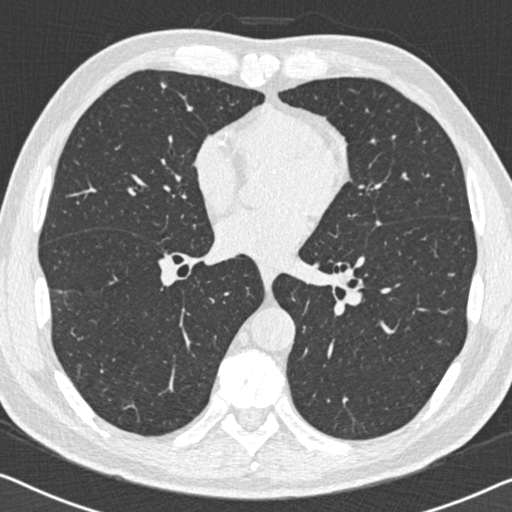
Slice 287/558 of a chest CT, counting up from the lowest; image width 332 mm, slice thickness 0.75 mm. Pulmonary nodule, outlined by two of the four readers. Box on this slice left=159, top=82, right=166, bottom=88, the union of the readers' outlines on this slice; longest diameter on this slice 4.2–6.0 mm across the two outlines. Ratings across the readers, for the whole nodule: texture from 4/5 to 5/5 (solid) across the two readers; margin from 3/5 to 4/5 across the two readers; sphericity from 3/5 (ovoid) to 4/5 across the two readers; calcification absent, both readers agreeing; internal structure soft tissue from both readers; subtlety 3–5/5 (the readers disagree); malignancy likelihood rated between 2 and 3 out of 5 by the two readers. Scale key (1–5): texture non-solid→solid, margin indistinct→circumscribed, sphericity linear→round, subtlety extremely subtle→obvious, malignancy likelihood highly unlikely→highly suspicious of cancer. Box edges are in pixels from the top-left corner of the image.
Tube voltage 120 kVp; convolution kernel B30f.